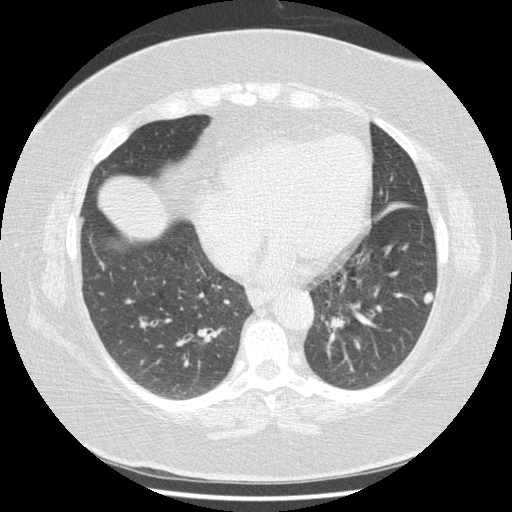
Axial chest CT slice 170 of 417 (counted from the lowest slice); tube voltage 120 kVp, convolution kernel STANDARD; slices 1.25 mm thick, image width 360 mm.
Pulmonary nodule at left=423, top=291, right=434, bottom=305 (box = the union of the readers' outlines on this slice), outlined by all four readers; the four outlines give a longest diameter on this slice between 8.8 and 11.0 mm. Ratings across the readers, for the whole nodule: texture 5/5 (solid) from all four readers; margin from 4/5 to 5/5 (circumscribed) across the four readers; sphericity from 3/5 (ovoid) to 4/5 across the four readers; calcification absent, all four readers agreeing; internal structure soft tissue, all four readers agreeing; subtlety 4–5/5 (the readers disagree); malignancy likelihood rated between 3 and 4 out of 5 by the four readers. Scale key (1–5): texture non-solid→solid, margin indistinct→circumscribed, sphericity linear→round, subtlety extremely subtle→obvious, malignancy likelihood highly unlikely→highly suspicious of cancer. Box edges are in pixels from the top-left corner of the image.